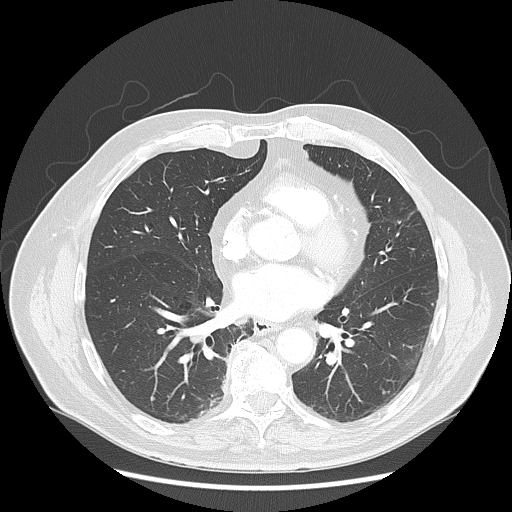
Slice 74/143 of a chest CT, counting up from the lowest; image width 400 mm, slice thickness 2.50 mm. Pulmonary nodule at left=152, top=397, right=156, bottom=400 (box = that reader's outline on this slice), outlined by one of the four readers; longest diameter on this slice 3.5 mm. Ratings by that reader, for the whole nodule: texture 5/5 (solid); margin 4/5; sphericity 5/5 (round); calcification absent; internal structure soft tissue; subtlety 3/5; malignancy likelihood 3/5. Scale key (1–5): texture non-solid→solid, margin indistinct→circumscribed, sphericity linear→round, subtlety extremely subtle→obvious, malignancy likelihood highly unlikely→highly suspicious of cancer. Box edges are in pixels from the top-left corner of the image.
Acquired at 120 kVp and reconstructed with the LUNG kernel.